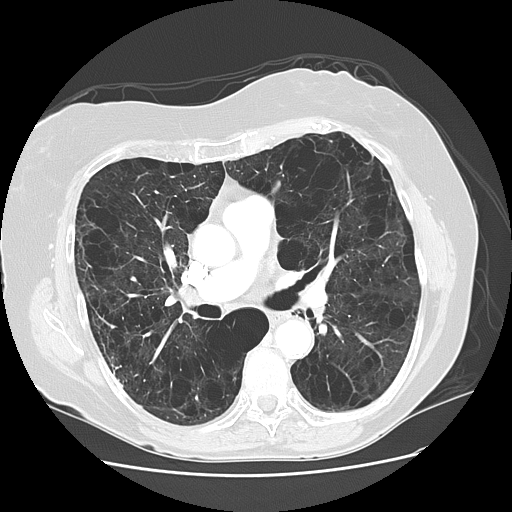
Axial chest CT slice 71 of 125 (counted from the lowest slice); 2.50 mm thick, image width 360 mm. None of the four readers outlined a nodule of 3 mm or more on this slice.
Tube voltage 120 kVp; convolution kernel LUNG.